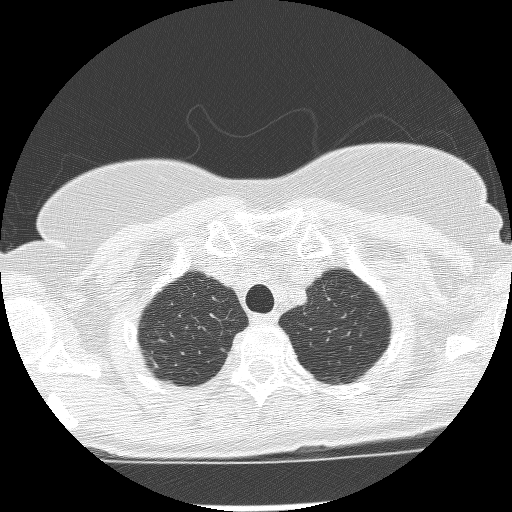
Chest CT, axial plane, 120 kVp, kernel BONE. Slice 212/239 from the bottom of the scan; thickness 1.25 mm; image width 300 mm.
Pulmonary nodule at left=220, top=348, right=225, bottom=352 (box = the one reader's outline on this slice), outlined by three of the four readers, one of them on this slice; longest diameter on this slice 3.8 mm. Median ratings and the readers' spread, for the whole nodule: texture 5/5 (solid) from all three readers; median margin 5/5 (circumscribed) (readers ranged 4/5 to 5/5 (circumscribed)); median sphericity 4/5 (readers ranged 2/5 to 5/5 (round)); calcification absent, all three readers agreeing; internal structure soft tissue, all three readers agreeing; subtlety 3/5 at the median of three readers, spread 3–4; malignancy likelihood 3/5 at the median of three readers, spread 2–3. Scale key (1–5): texture non-solid→solid, margin indistinct→circumscribed, sphericity linear→round, subtlety extremely subtle→obvious, malignancy likelihood highly unlikely→highly suspicious of cancer. Box edges are in pixels from the top-left corner of the image.